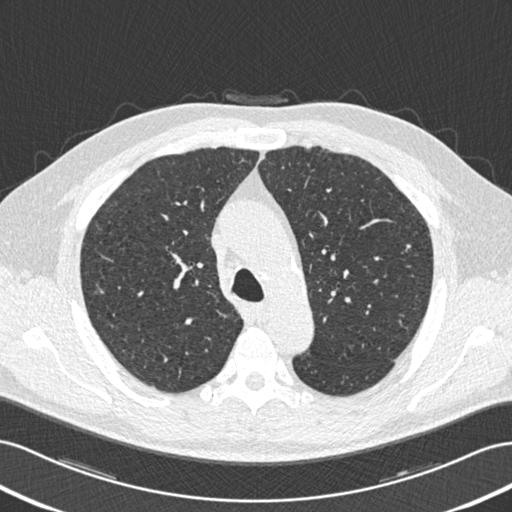
Chest CT, axial plane, 120 kVp, kernel B30f. Slice 375/506 from the bottom of the scan; thickness 0.75 mm; image width 358 mm.
Pulmonary nodule at left=406, top=244, right=411, bottom=251 (box = the union of the readers' outlines on this slice), outlined by two of the four readers; median longest diameter on this slice 4.6 mm (readers' outlines 3.8–5.5 mm). Median ratings and the readers' spread, for the whole nodule: texture 5/5 (solid), both readers agreeing; margin 5/5 (circumscribed) from both readers; sphericity 5/5 (round), both readers agreeing; calcification split among the readers: solid calcification (one), absent (one); internal structure soft tissue, both readers agreeing; median subtlety 2.5/5 (readers ranged 2–3); median malignancy likelihood 1.5/5 (readers ranged 1–2). Scale key (1–5): texture non-solid→solid, margin indistinct→circumscribed, sphericity linear→round, subtlety extremely subtle→obvious, malignancy likelihood highly unlikely→highly suspicious of cancer. Box edges are in pixels from the top-left corner of the image.